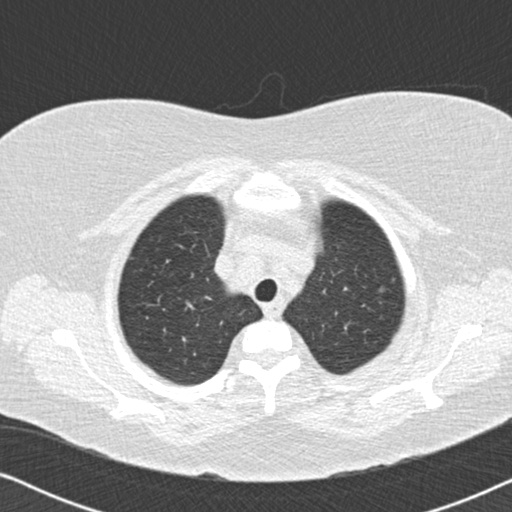
Chest CT, axial plane, 120 kVp, kernel B30f. Slice 158/177 from the bottom of the scan; thickness 2.00 mm; image width 329 mm.
Pulmonary nodule at left=379, top=286, right=386, bottom=292 (box = that reader's outline on this slice), outlined by one of the four readers; longest diameter on this slice 4.9 mm. That reader's ratings, for the whole nodule: texture 1/5 (non-solid); margin 2/5; sphericity 3/5 (ovoid); calcification absent; internal structure soft tissue; subtlety 2/5; malignancy likelihood 3/5. Scale key (1–5): texture non-solid→solid, margin indistinct→circumscribed, sphericity linear→round, subtlety extremely subtle→obvious, malignancy likelihood highly unlikely→highly suspicious of cancer. Box edges are in pixels from the top-left corner of the image.